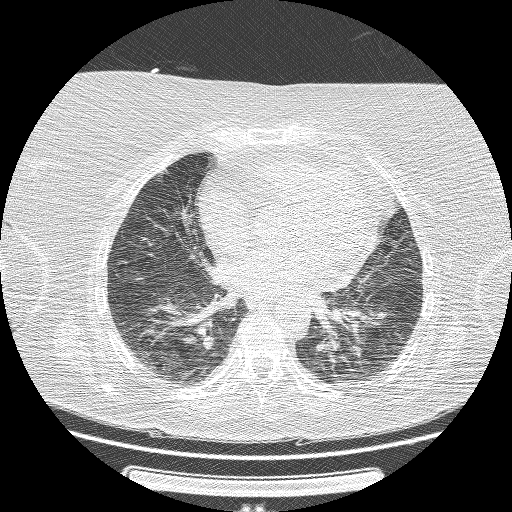
Chest CT, axial plane, 120 kVp, kernel BONE. Slice 61/162 from the bottom of the scan; thickness 1.25 mm; image width 360 mm.
Pulmonary nodule outlined by all four readers, one of them on this slice; box left=156, top=170, right=168, bottom=178 (the one reader's outline on this slice); longest diameter on this slice 9.4 mm. Ratings across the readers, for the whole nodule: texture 5/5 (solid) from all four readers; margin 4/5 from all four readers; sphericity from 3/5 (ovoid) to 4/5 across the four readers; calcification: absent (three), solid calcification (one); internal structure soft tissue, all four readers agreeing; subtlety 4–5/5 (the readers disagree); malignancy likelihood from 1/5 to 3/5 across the four readers. Scale key (1–5): texture non-solid→solid, margin indistinct→circumscribed, sphericity linear→round, subtlety extremely subtle→obvious, malignancy likelihood highly unlikely→highly suspicious of cancer. Box edges are in pixels from the top-left corner of the image.